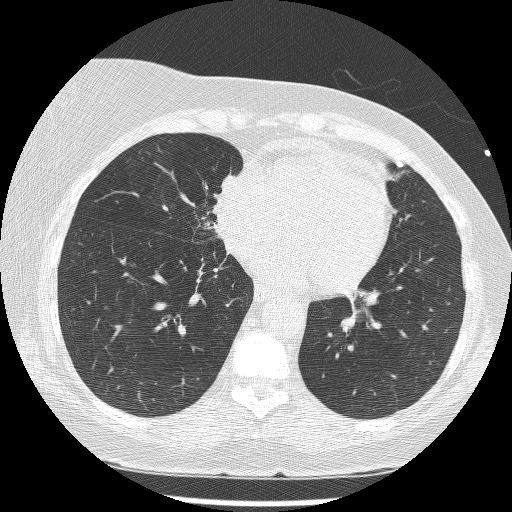
This is axial slice 66 of 209 (slice 1 is the lowest) of a chest CT; the image is 316 mm wide and the slice is 1.25 mm thick. Two pulmonary nodules are outlined on this slice; from the image's left to its right: (1) Pulmonary nodule outlined by three of the four readers, two of them on this slice; box left=203, top=221, right=218, bottom=230 (the union of the readers' outlines on this slice); the two outlines give a longest diameter on this slice between 5.5 and 9.4 mm. The readers' ratings, as ranges where they differ, for the whole nodule: texture 5/5 (solid) from all three readers; margin from 4/5 to 5/5 (circumscribed) across the three readers; sphericity from 3/5 (ovoid) to 4/5 across the three readers; calcification absent, all three readers agreeing; internal structure soft tissue, all three readers agreeing; subtlety 5/5 from all three readers; malignancy likelihood 5/5, all three readers agreeing. (2) Pulmonary nodule outlined by three of the four readers; box left=395, top=161, right=403, bottom=167 (the union of the readers' outlines on this slice); longest diameter on this slice 5.4 mm on average over the three outlines (4.8–5.8 mm). The readers' prevailing ratings and who disagreed, for the whole nodule: texture 5/5 (solid), all three readers agreeing; margin 5/5 (circumscribed), all three readers agreeing; sphericity 4/5 by two of three readers; the rest gave 3/5 (ovoid) (one); calcification solid calcification by two of three readers, absent (one); internal structure soft tissue, all three readers agreeing; subtlety split among the readers: 3/5 (one), 4/5 (one), 5/5 (one); most readers (two of three) put malignancy likelihood at 1/5, others 2/5 (one). Scale key (1–5): texture non-solid→solid, margin indistinct→circumscribed, sphericity linear→round, subtlety extremely subtle→obvious, malignancy likelihood highly unlikely→highly suspicious of cancer. Box edges are in pixels from the top-left corner of the image.
Tube voltage 120 kVp; convolution kernel BONE.